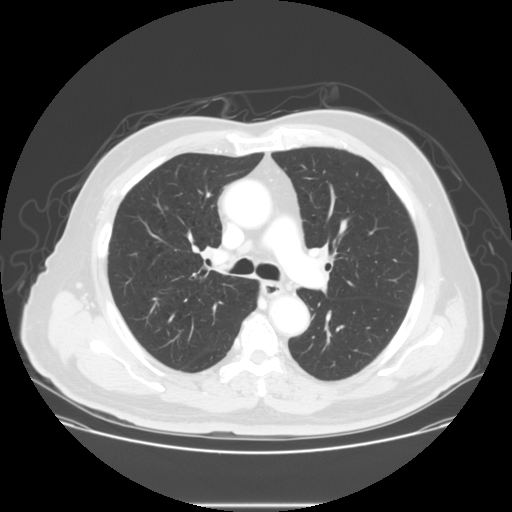
Chest CT, axial plane, 140 kVp, kernel STANDARD. Slice 93/133 from the bottom of the scan; thickness 2.50 mm; image width 400 mm.
Pulmonary nodule outlined by three of the four readers, two of them on this slice; box left=164, top=206, right=168, bottom=210 (the union of the readers' outlines on this slice); longest diameter on this slice 3.9 mm on average over the two outlines (3.9 mm). The readers' prevailing ratings and who disagreed, for the whole nodule: texture 5/5 (solid), all three readers agreeing; most readers (two of three) put margin at 4/5, others 5/5 (circumscribed) (one); most readers (two of three) put sphericity at 5/5 (round), others 3/5 (ovoid) (one); calcification absent, all three readers agreeing; internal structure soft tissue, all three readers agreeing; subtlety 3/5 by two of three readers; the rest gave 4/5 (one); malignancy likelihood 3/5 by two of three readers; the rest gave 2/5 (one). Scale key (1–5): texture non-solid→solid, margin indistinct→circumscribed, sphericity linear→round, subtlety extremely subtle→obvious, malignancy likelihood highly unlikely→highly suspicious of cancer. Box edges are in pixels from the top-left corner of the image.